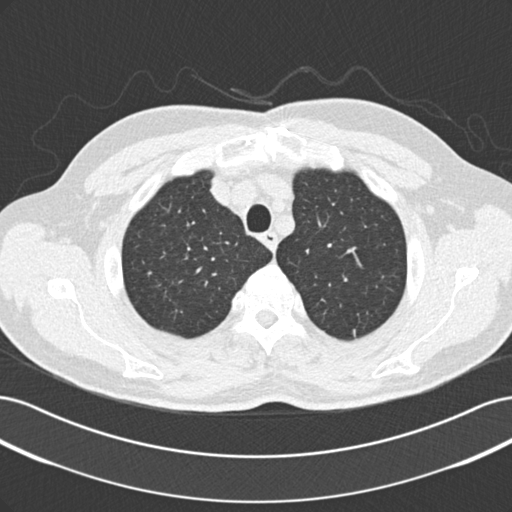
One axial slice (192 of 229, counting up from the lowest) of a chest CT acquired at 120 kVp with the B30f kernel; the image is 360 mm wide and the slice is 2.00 mm thick.
Pulmonary nodule at left=353, top=328, right=356, bottom=336 (box = the union of the readers' outlines on this slice), outlined by two of the four readers; median longest diameter on this slice 5.0 mm (readers' outlines 4.3–5.7 mm). Ratings, median across the readers with their spread, for the whole nodule: texture 5/5 (solid), both readers agreeing; margin 4.5/5 at the median of two readers, spread 4/5 to 5/5 (circumscribed); median sphericity 3.5/5 (readers ranged 2/5 to 5/5 (round)); calcification absent from both readers; internal structure soft tissue, both readers agreeing; median subtlety 3.5/5 (readers ranged 3–4); median malignancy likelihood 2.5/5 (readers ranged 2–3). Scale key (1–5): texture non-solid→solid, margin indistinct→circumscribed, sphericity linear→round, subtlety extremely subtle→obvious, malignancy likelihood highly unlikely→highly suspicious of cancer. Box edges are in pixels from the top-left corner of the image.